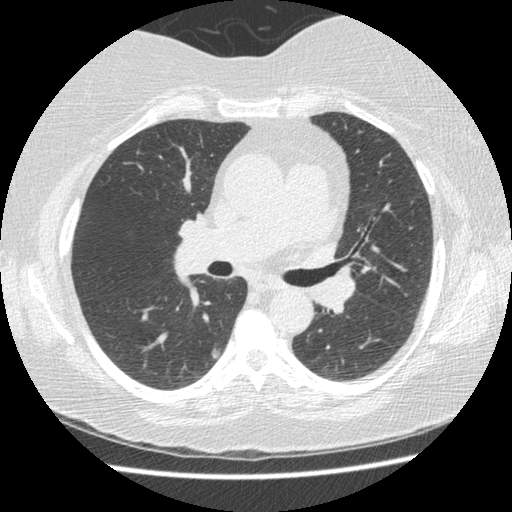
Slice 295/474 of a chest CT, counting up from the lowest; image width 330 mm, slice thickness 1.25 mm. Pulmonary nodule at left=211, top=348, right=220, bottom=359 (box = the union of the readers' outlines on this slice), outlined by three of the four readers; median longest diameter on this slice 7.3 mm (readers' outlines 7.0–7.5 mm). Ratings, median across the readers with their spread, for the whole nodule: median texture 3/5 (part-solid) (readers ranged 2/5 to 5/5 (solid)); margin 3/5 at the median of three readers, spread 2/5 to 5/5 (circumscribed); sphericity 3/5 (ovoid), all three readers agreeing; calcification absent, all three readers agreeing; internal structure soft tissue, all three readers agreeing; subtlety 4/5 at the median of three readers, spread 3–5; median malignancy likelihood 3/5 (readers ranged 2–3). Scale key (1–5): texture non-solid→solid, margin indistinct→circumscribed, sphericity linear→round, subtlety extremely subtle→obvious, malignancy likelihood highly unlikely→highly suspicious of cancer. Box edges are in pixels from the top-left corner of the image.
Acquired at 120 kVp and reconstructed with the STANDARD kernel.